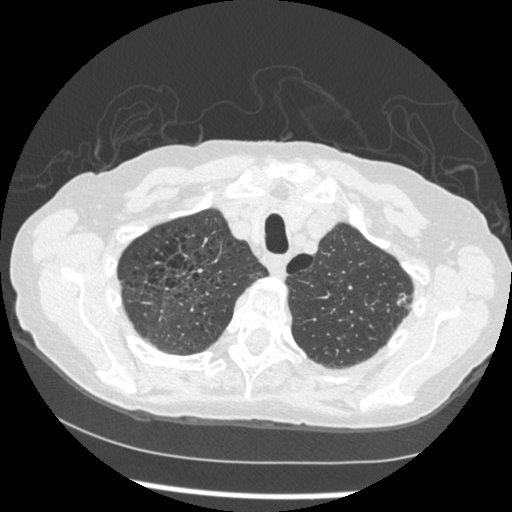
Slice 389/461 of a chest CT, counting up from the lowest; image width 330 mm, slice thickness 1.25 mm. Pulmonary nodule, outlined by all four readers, three of them on this slice. Box on this slice left=395, top=293, right=411, bottom=306, the union of the readers' outlines on this slice; longest diameter on this slice 8.8 mm on average over the three outlines (8.1–10.4 mm). Ratings, by the readers' most common answer with dissent counted, for the whole nodule: most readers (three of four) put texture at 5/5 (solid), others 3/5 (part-solid) (one); margin 4/5 by two of four readers; the rest gave 2/5 (one), 5/5 (circumscribed) (one); sphericity 4/5 by two of four readers; the rest gave 2/5 (one), 5/5 (round) (one); calcification absent from all four readers; internal structure soft tissue from all four readers; subtlety 5/5 by two of four readers; the rest gave 3/5 (one), 4/5 (one); malignancy likelihood 3/5 by two of four readers; the rest gave 2/5 (one), 4/5 (one). Scale key (1–5): texture non-solid→solid, margin indistinct→circumscribed, sphericity linear→round, subtlety extremely subtle→obvious, malignancy likelihood highly unlikely→highly suspicious of cancer. Box edges are in pixels from the top-left corner of the image.
Tube voltage 120 kVp; convolution kernel STANDARD.